One axial slice (367 of 490, counting up from the lowest) of a chest CT acquired at 120 kVp with the STANDARD kernel; the image is 330 mm wide and the slice is 1.25 mm thick.
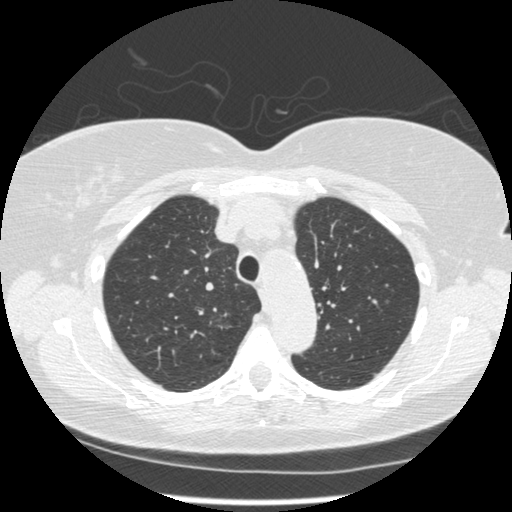
Pulmonary nodule outlined by two of the four readers; box left=384, top=300, right=390, bottom=304 (the union of the readers' outlines on this slice); longest diameter on this slice 3.4 mm on average over the two outlines (3.3–3.5 mm). The readers' prevailing ratings and who disagreed, for the whole nodule: texture 5/5 (solid) from both readers; margin split among the readers: 3/5 (one), 5/5 (circumscribed) (one); sphericity split among the readers: 4/5 (one), 5/5 (round) (one); calcification absent from both readers; internal structure soft tissue from both readers; subtlety split among the readers: 3/5 (one), 5/5 (one); malignancy likelihood 3/5 from both readers. Scale key (1–5): texture non-solid→solid, margin indistinct→circumscribed, sphericity linear→round, subtlety extremely subtle→obvious, malignancy likelihood highly unlikely→highly suspicious of cancer. Box edges are in pixels from the top-left corner of the image.